One axial slice (145 of 235, counting up from the lowest) of a chest CT acquired at 120 kVp with the BONE kernel; the image is 320 mm wide and the slice is 1.25 mm thick.
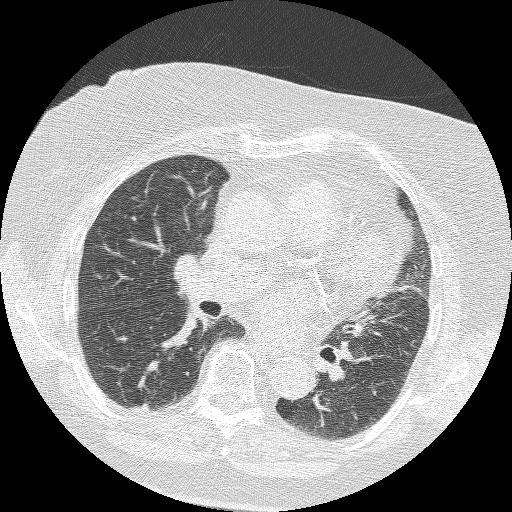
Pulmonary nodule at left=135, top=403, right=149, bottom=413 (box = the one reader's outline on this slice), outlined by two of the four readers, one of them on this slice; longest diameter on this slice 9.3 mm. Ratings, by the readers' most common answer with dissent counted, for the whole nodule: texture 5/5 (solid), both readers agreeing; margin split among the readers: 2/5 (one), 5/5 (circumscribed) (one); sphericity split among the readers: 1/5 (linear) (one), 2/5 (one); calcification absent from both readers; internal structure soft tissue from both readers; subtlety 5/5, both readers agreeing; malignancy likelihood 3/5 from both readers. Scale key (1–5): texture non-solid→solid, margin indistinct→circumscribed, sphericity linear→round, subtlety extremely subtle→obvious, malignancy likelihood highly unlikely→highly suspicious of cancer. Box edges are in pixels from the top-left corner of the image.